One axial slice (345 of 474, counting up from the lowest) of a chest CT acquired at 120 kVp with the STANDARD kernel; the image is 320 mm wide and the slice is 1.25 mm thick.
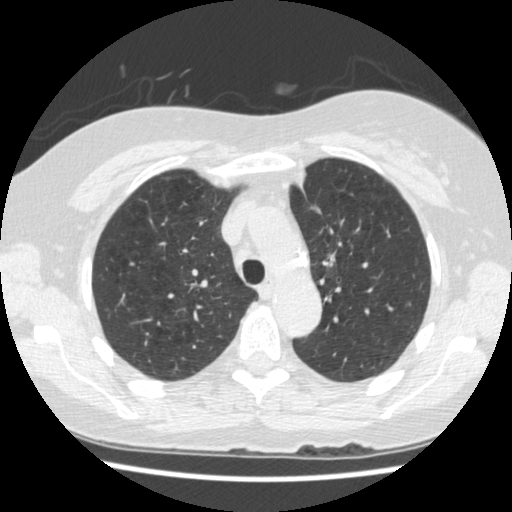
Pulmonary nodule, outlined by one of the four readers. Box on this slice left=327, top=251, right=336, bottom=268, that reader's outline on this slice; longest diameter on this slice 12.0 mm. That reader's ratings, for the whole nodule: texture 1/5 (non-solid); margin 2/5; sphericity 3/5 (ovoid); calcification absent; internal structure soft tissue; subtlety 3/5; malignancy likelihood 2/5. Scale key (1–5): texture non-solid→solid, margin indistinct→circumscribed, sphericity linear→round, subtlety extremely subtle→obvious, malignancy likelihood highly unlikely→highly suspicious of cancer. Box edges are in pixels from the top-left corner of the image.